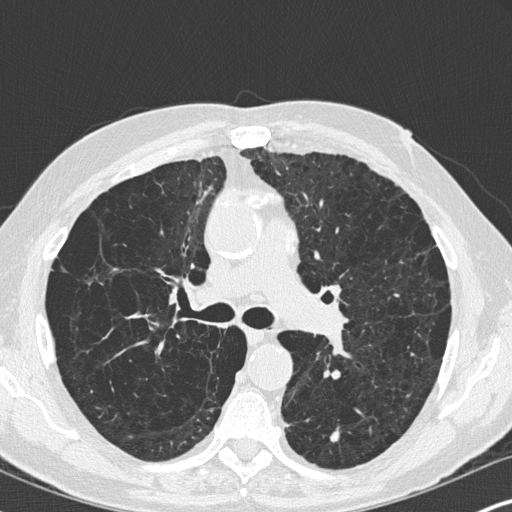
One axial slice (200 of 347, counting up from the lowest) of a chest CT acquired at 120 kVp with the B45f kernel; the image is 320 mm wide and the slice is 1.00 mm thick.
Pulmonary nodule, outlined by all four readers. Box on this slice left=329, top=426, right=341, bottom=443, the union of the readers' outlines on this slice; longest diameter on this slice 8.4–11.3 mm across the four outlines. Ratings across the readers, for the whole nodule: texture from 4/5 to 5/5 (solid) across the four readers; margin from 2/5 to 5/5 (circumscribed) across the four readers; sphericity from 2/5 to 4/5 across the four readers; calcification absent, all four readers agreeing; internal structure soft tissue, all four readers agreeing; subtlety from 4/5 to 5/5 across the four readers; malignancy likelihood rated between 3 and 4 out of 5 by the four readers. Scale key (1–5): texture non-solid→solid, margin indistinct→circumscribed, sphericity linear→round, subtlety extremely subtle→obvious, malignancy likelihood highly unlikely→highly suspicious of cancer. Box edges are in pixels from the top-left corner of the image.